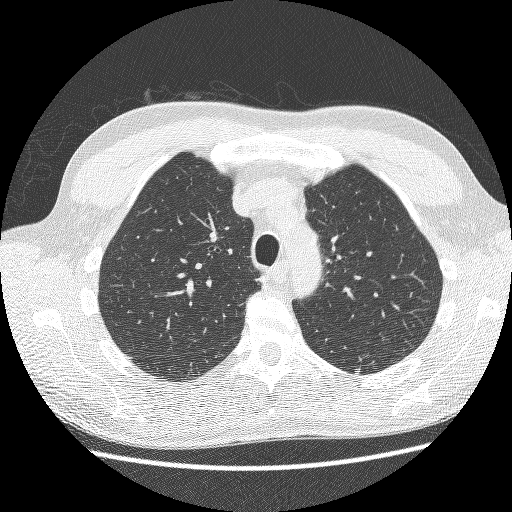
Chest CT, axial plane, 120 kVp, kernel BONE. Slice 187/252 from the bottom of the scan; thickness 1.25 mm; image width 360 mm.
Pulmonary nodule at left=354, top=368, right=360, bottom=374 (box = the union of the readers' outlines on this slice), outlined by all four readers; longest diameter on this slice 4.4 mm on average over the four outlines (3.5–5.1 mm). The readers' prevailing ratings and who disagreed, for the whole nodule: most readers (three of four) put texture at 5/5 (solid), others 4/5 (one); margin 4/5, all four readers agreeing; sphericity split among the readers: 3/5 (ovoid) (two), 4/5 (two); calcification absent, all four readers agreeing; internal structure soft tissue from all four readers; subtlety 3/5 by two of four readers; the rest gave 4/5 (one), 5/5 (one); malignancy likelihood 3/5 by three of four readers; the rest gave 4/5 (one). Scale key (1–5): texture non-solid→solid, margin indistinct→circumscribed, sphericity linear→round, subtlety extremely subtle→obvious, malignancy likelihood highly unlikely→highly suspicious of cancer. Box edges are in pixels from the top-left corner of the image.